Chest CT, axial plane, 120 kVp, kernel STANDARD. Slice 225/477 from the bottom of the scan; thickness 1.25 mm; image width 360 mm.
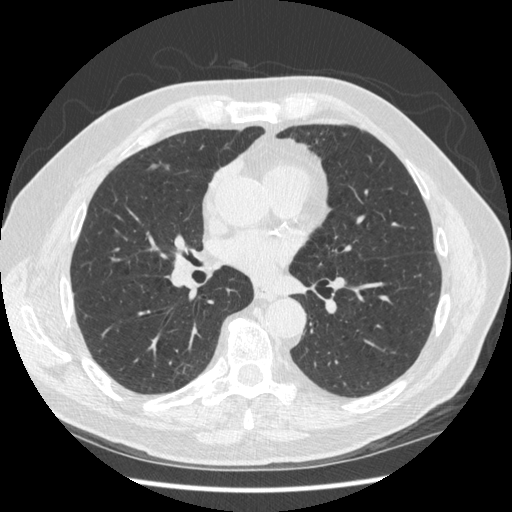
Pulmonary nodule outlined by two of the four readers; box left=148, top=163, right=159, bottom=169 (the union of the readers' outlines on this slice); median longest diameter on this slice 7.7 mm (readers' outlines 6.9–8.5 mm). Ratings, median across the readers with their spread, for the whole nodule: texture 5/5 (solid) from both readers; margin 4.5/5 at the median of two readers, spread 4/5 to 5/5 (circumscribed); median sphericity 3.5/5 (readers ranged 2/5 to 5/5 (round)); calcification absent, both readers agreeing; internal structure soft tissue, both readers agreeing; subtlety 3/5, both readers agreeing; median malignancy likelihood 2.5/5 (readers ranged 2–3). Scale key (1–5): texture non-solid→solid, margin indistinct→circumscribed, sphericity linear→round, subtlety extremely subtle→obvious, malignancy likelihood highly unlikely→highly suspicious of cancer. Box edges are in pixels from the top-left corner of the image.